One axial slice (75 of 193, counting up from the lowest) of a chest CT acquired at 120 kVp with the B30f kernel; the image is 280 mm wide and the slice is 2.00 mm thick.
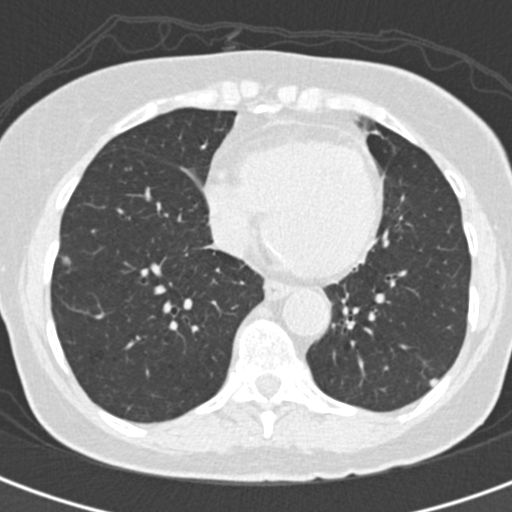
Two pulmonary nodules are outlined on this slice; from the image's left to its right: (1) Pulmonary nodule at left=60, top=255, right=71, bottom=266 (box = the union of the readers' outlines on this slice), outlined by all four readers; longest diameter on this slice 4.3–7.4 mm across the four outlines. The readers' ratings, as ranges where they differ, for the whole nodule: texture from 4/5 to 5/5 (solid) across the four readers; margin from 4/5 to 5/5 (circumscribed) across the four readers; sphericity from 4/5 to 5/5 (round) across the four readers; calcification absent from all four readers; internal structure soft tissue from all four readers; subtlety from 3/5 to 5/5 across the four readers; malignancy likelihood from 2/5 to 4/5 across the four readers. (2) Pulmonary nodule outlined by all four readers; box left=429, top=378, right=441, bottom=390 (the union of the readers' outlines on this slice); median longest diameter on this slice 6.3 mm (readers' outlines 5.5–7.4 mm). Median ratings and the readers' spread, for the whole nodule: median texture 5/5 (solid) (readers ranged 4/5 to 5/5 (solid)); median margin 5/5 (circumscribed) (readers ranged 4/5 to 5/5 (circumscribed)); sphericity 4.5/5 at the median of four readers, spread 2/5 to 5/5 (round); calcification absent from all four readers; internal structure soft tissue, all four readers agreeing; median subtlety 3/5 (readers ranged 2–4); median malignancy likelihood 3/5 (readers ranged 2–3). Scale key (1–5): texture non-solid→solid, margin indistinct→circumscribed, sphericity linear→round, subtlety extremely subtle→obvious, malignancy likelihood highly unlikely→highly suspicious of cancer. Box edges are in pixels from the top-left corner of the image.